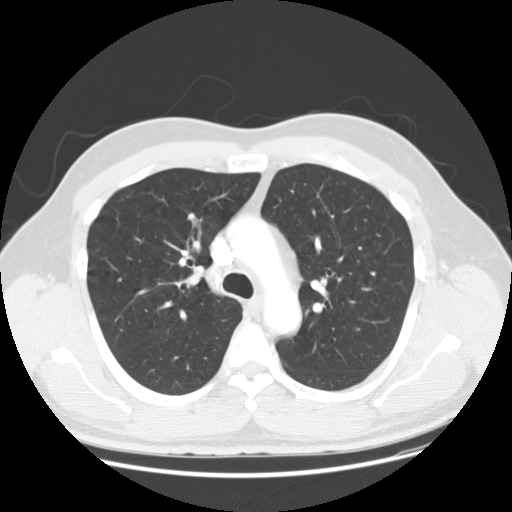
Axial slice 98 of 143 of a chest CT (slice 1 is the lowest), reconstructed with the STANDARD kernel at 120 kVp; 2.50 mm slice thickness and 380 mm image width.
The readers outlined no nodule of 3 mm or more on this slice.